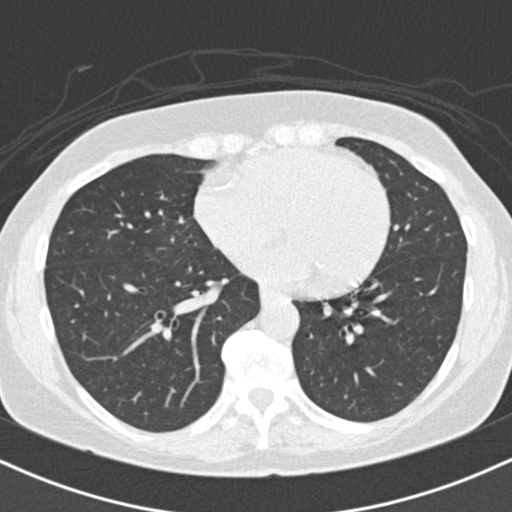
Axial slice 78 of 182 of a chest CT (slice 1 is the lowest), reconstructed with the B30f kernel at 120 kVp; 2.00 mm slice thickness and 320 mm image width.
No nodule of 3 mm or larger was outlined by any of the four readers on this slice.